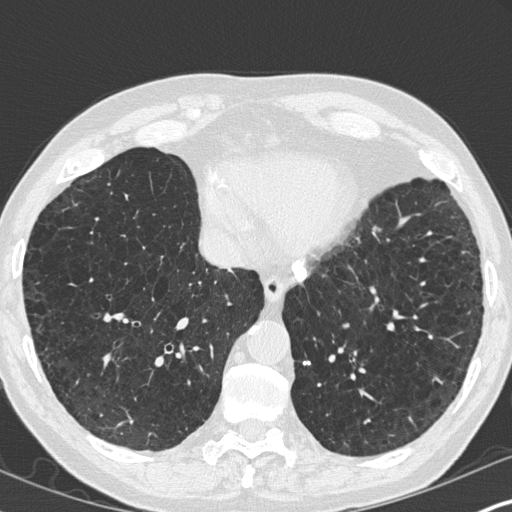
Chest CT, axial plane, 120 kVp, kernel B45f. Slice 105/347 from the bottom of the scan; thickness 1.00 mm; image width 320 mm.
Pulmonary nodule outlined by two of the four readers; box left=303, top=360, right=311, bottom=365 (the union of the readers' outlines on this slice); median longest diameter on this slice 4.9 mm (readers' outlines 4.6–5.3 mm). Median ratings and the readers' spread, for the whole nodule: texture 5/5 (solid) from both readers; median margin 4.5/5 (readers ranged 4/5 to 5/5 (circumscribed)); median sphericity 3.5/5 (readers ranged 3/5 (ovoid) to 4/5); calcification solid calcification from both readers; internal structure soft tissue, both readers agreeing; subtlety 5/5, both readers agreeing; malignancy likelihood 1/5, both readers agreeing. Scale key (1–5): texture non-solid→solid, margin indistinct→circumscribed, sphericity linear→round, subtlety extremely subtle→obvious, malignancy likelihood highly unlikely→highly suspicious of cancer. Box edges are in pixels from the top-left corner of the image.